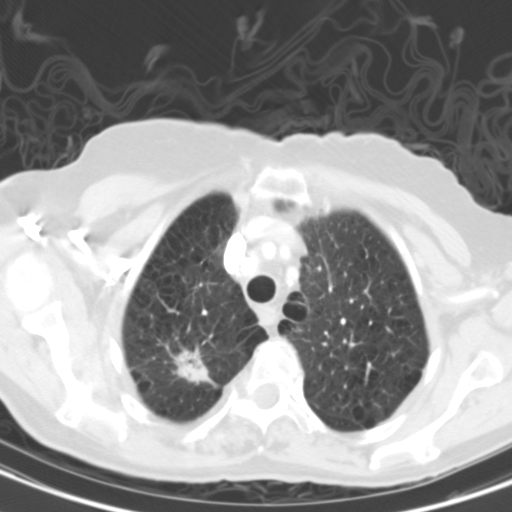
One axial slice (98 of 117, counting up from the lowest) of a chest CT acquired at 130 kVp with the B31s kernel; the image is 290 mm wide and the slice is 3.00 mm thick.
Pulmonary nodule, outlined by all four readers. Box on this slice left=163, top=339, right=214, bottom=386, the union of the readers' outlines on this slice; longest diameter on this slice 23.9–36.7 mm across the four outlines. Ratings across the readers, for the whole nodule: texture 5/5 (solid) from all four readers; margin from 1/5 (indistinct) to 4/5 across the four readers; sphericity from 3/5 (ovoid) to 5/5 (round) across the four readers; calcification absent, all four readers agreeing; internal structure soft tissue from all four readers; subtlety 5/5 from all four readers; malignancy likelihood 5/5, all four readers agreeing. Scale key (1–5): texture non-solid→solid, margin indistinct→circumscribed, sphericity linear→round, subtlety extremely subtle→obvious, malignancy likelihood highly unlikely→highly suspicious of cancer. Box edges are in pixels from the top-left corner of the image.